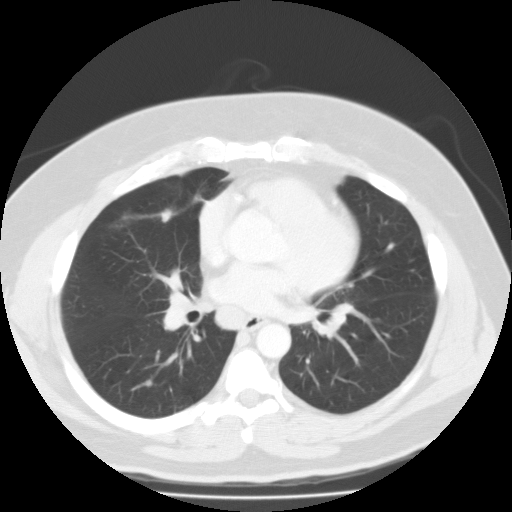
Chest CT, axial plane, 135 kVp, kernel FC01. Slice 69/126 from the bottom of the scan; thickness 3.00 mm; image width 381 mm.
Two pulmonary nodules on this slice, listed from the image's left to its right. (1) Pulmonary nodule at left=147, top=381, right=152, bottom=386 (box = that reader's outline on this slice), outlined by one of the four readers; longest diameter on this slice 5.3 mm. That reader's ratings, for the whole nodule: texture 4/5; margin 2/5; sphericity 4/5; calcification absent; internal structure soft tissue; subtlety 1/5; malignancy likelihood 3/5. (2) Pulmonary nodule outlined by two of the four readers; box left=160, top=209, right=173, bottom=223 (the union of the readers' outlines on this slice); median longest diameter on this slice 11.4 mm (readers' outlines 11.4 mm). Ratings, median across the readers with their spread, for the whole nodule: texture 4/5 at the median of two readers, spread 3/5 (part-solid) to 5/5 (solid); median margin 3/5 (readers ranged 2/5 to 4/5); median sphericity 2.5/5 (readers ranged 2/5 to 3/5 (ovoid)); calcification absent, both readers agreeing; internal structure soft tissue from both readers; median subtlety 4/5 (readers ranged 3–5); median malignancy likelihood 2.5/5 (readers ranged 2–3). Scale key (1–5): texture non-solid→solid, margin indistinct→circumscribed, sphericity linear→round, subtlety extremely subtle→obvious, malignancy likelihood highly unlikely→highly suspicious of cancer. Box edges are in pixels from the top-left corner of the image.